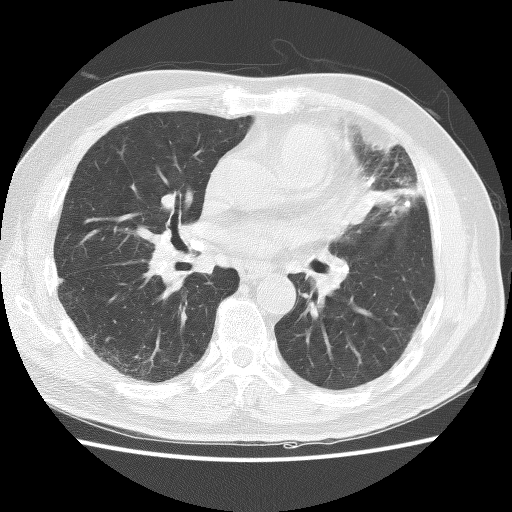
Axial slice 69 of 129 of a chest CT (slice 1 is the lowest), reconstructed with the BONE kernel at 140 kVp; 2.50 mm slice thickness and 330 mm image width.
Pulmonary nodule outlined by three of the four readers; box left=404, top=200, right=411, bottom=207 (the union of the readers' outlines on this slice); longest diameter on this slice 4.3 mm on average over the three outlines (4.3 mm). The readers' prevailing ratings and who disagreed, for the whole nodule: texture 5/5 (solid), all three readers agreeing; margin 5/5 (circumscribed) by two of three readers; the rest gave 4/5 (one); sphericity 5/5 (round) by two of three readers; the rest gave 4/5 (one); calcification absent by two of three readers, solid calcification (one); internal structure soft tissue from all three readers; subtlety 3/5, all three readers agreeing; malignancy likelihood split among the readers: 1/5 (one), 2/5 (one), 3/5 (one). Scale key (1–5): texture non-solid→solid, margin indistinct→circumscribed, sphericity linear→round, subtlety extremely subtle→obvious, malignancy likelihood highly unlikely→highly suspicious of cancer. Box edges are in pixels from the top-left corner of the image.